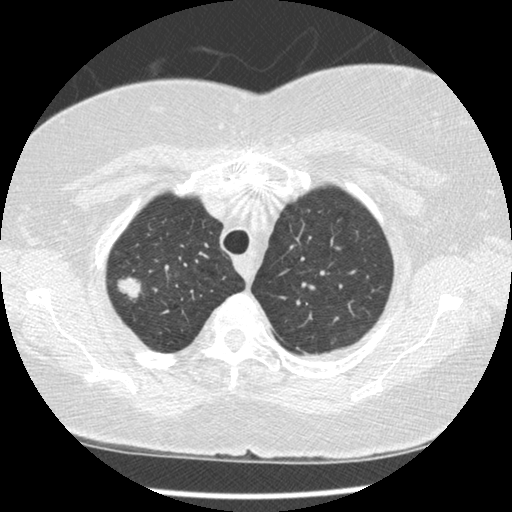
This is axial slice 300 of 375 (slice 1 is the lowest) of a chest CT; the image is 320 mm wide and the slice is 1.25 mm thick. Pulmonary nodule at left=115, top=276, right=141, bottom=299 (box = the union of the readers' outlines on this slice), outlined by all four readers; median longest diameter on this slice 16.2 mm (readers' outlines 15.5–18.8 mm). Ratings, median across the readers with their spread, for the whole nodule: median texture 5/5 (solid) (readers ranged 4/5 to 5/5 (solid)); margin 4/5 at the median of four readers, spread 3/5 to 5/5 (circumscribed); sphericity 3.5/5 at the median of four readers, spread 2/5 to 5/5 (round); calcification absent from all four readers; internal structure soft tissue from all four readers; subtlety 5/5, all four readers agreeing; malignancy likelihood 5/5 at the median of four readers, spread 3–5. Scale key (1–5): texture non-solid→solid, margin indistinct→circumscribed, sphericity linear→round, subtlety extremely subtle→obvious, malignancy likelihood highly unlikely→highly suspicious of cancer. Box edges are in pixels from the top-left corner of the image.
Acquired at 120 kVp and reconstructed with the STANDARD kernel.